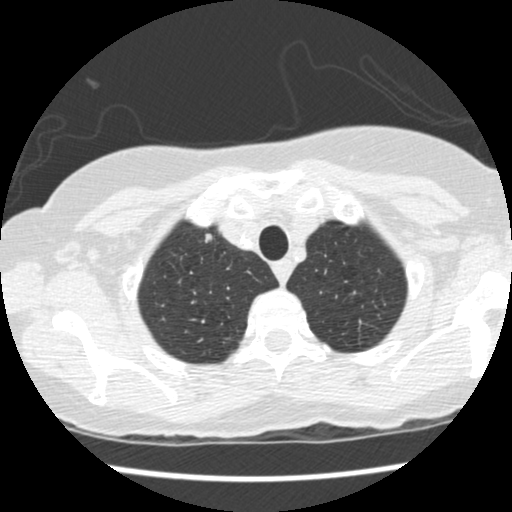
Chest CT, axial plane, 120 kVp, kernel STANDARD. Slice 400/458 from the bottom of the scan; thickness 1.25 mm; image width 300 mm.
Pulmonary nodule, outlined by all four readers. Box on this slice left=204, top=233, right=212, bottom=243, the union of the readers' outlines on this slice; the four outlines give a longest diameter on this slice between 6.0 and 7.1 mm. The readers' ratings, as ranges where they differ, for the whole nodule: texture from 4/5 to 5/5 (solid) across the four readers; margin from 4/5 to 5/5 (circumscribed) across the four readers; sphericity from 3/5 (ovoid) to 5/5 (round) across the four readers; calcification absent, all four readers agreeing; internal structure soft tissue from all four readers; subtlety from 4/5 to 5/5 across the four readers; malignancy likelihood 2–4/5 (the readers disagree). Scale key (1–5): texture non-solid→solid, margin indistinct→circumscribed, sphericity linear→round, subtlety extremely subtle→obvious, malignancy likelihood highly unlikely→highly suspicious of cancer. Box edges are in pixels from the top-left corner of the image.